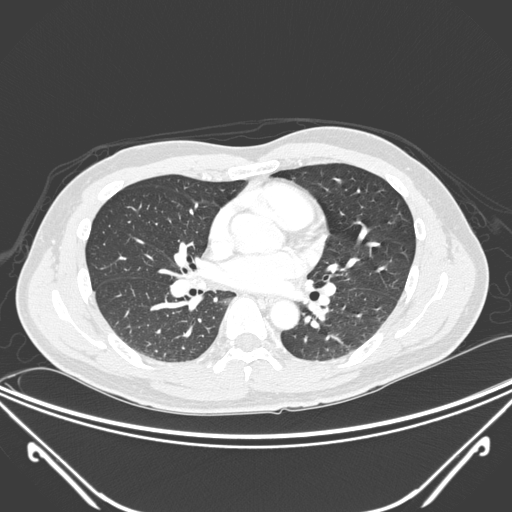
This is axial slice 150 of 325 (slice 1 is the lowest) of a chest CT; the image is 400 mm wide and the slice is 1.00 mm thick. This slice carries no reader outline of a nodule 3 mm or larger.
Scan settings: 120 kVp, D reconstruction kernel.